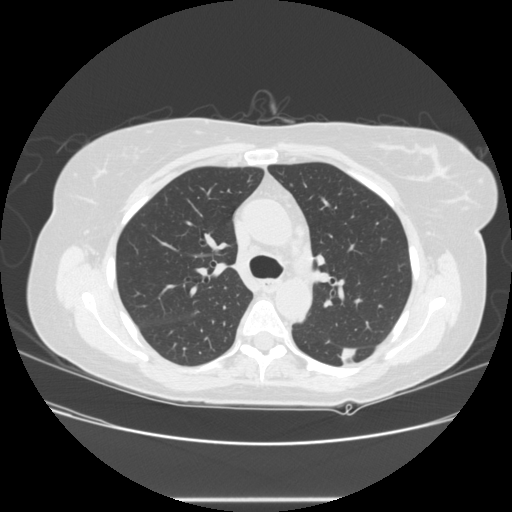
Axial slice 169 of 245 of a chest CT (slice 1 is the lowest), reconstructed with the STANDARD kernel at 120 kVp; 1.25 mm slice thickness and 374 mm image width.
Pulmonary nodule at left=341, top=347, right=357, bottom=365 (box = the union of the readers' outlines on this slice), outlined by all four readers; longest diameter on this slice 11.5–15.1 mm across the four outlines. Ratings across the readers, for the whole nodule: texture 5/5 (solid) from all four readers; margin from 1/5 (indistinct) to 4/5 across the four readers; sphericity from 2/5 to 4/5 across the four readers; calcification absent, all four readers agreeing; internal structure soft tissue from all four readers; subtlety 5/5 from all four readers; malignancy likelihood 4–5/5 (the readers disagree). Scale key (1–5): texture non-solid→solid, margin indistinct→circumscribed, sphericity linear→round, subtlety extremely subtle→obvious, malignancy likelihood highly unlikely→highly suspicious of cancer. Box edges are in pixels from the top-left corner of the image.